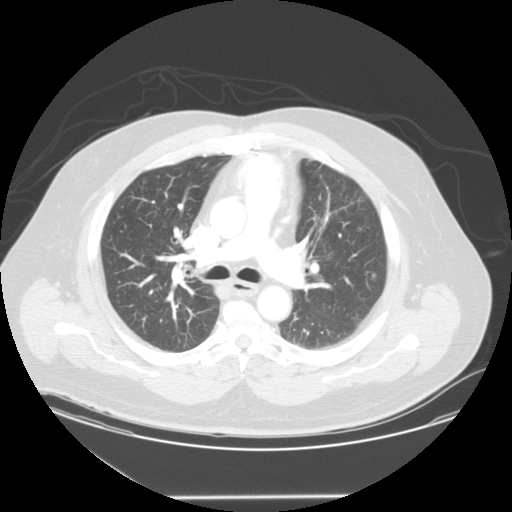
Axial slice 91 of 127 of a chest CT (slice 1 is the lowest), reconstructed with the STANDARD kernel at 120 kVp; 2.50 mm slice thickness and 440 mm image width.
Pulmonary nodule at left=371, top=273, right=377, bottom=278 (box = the union of the readers' outlines on this slice), outlined by all four readers; longest diameter on this slice 5.0 mm on average over the four outlines (3.8–6.2 mm). The readers' prevailing ratings and who disagreed, for the whole nodule: texture 5/5 (solid), all four readers agreeing; most readers (three of four) put margin at 4/5, others 5/5 (circumscribed) (one); most readers (three of four) put sphericity at 4/5, others 5/5 (round) (one); calcification absent, all four readers agreeing; internal structure soft tissue, all four readers agreeing; subtlety 3/5 by two of four readers; the rest gave 4/5 (one), 5/5 (one); malignancy likelihood split among the readers: 2/5 (two), 3/5 (two). Scale key (1–5): texture non-solid→solid, margin indistinct→circumscribed, sphericity linear→round, subtlety extremely subtle→obvious, malignancy likelihood highly unlikely→highly suspicious of cancer. Box edges are in pixels from the top-left corner of the image.